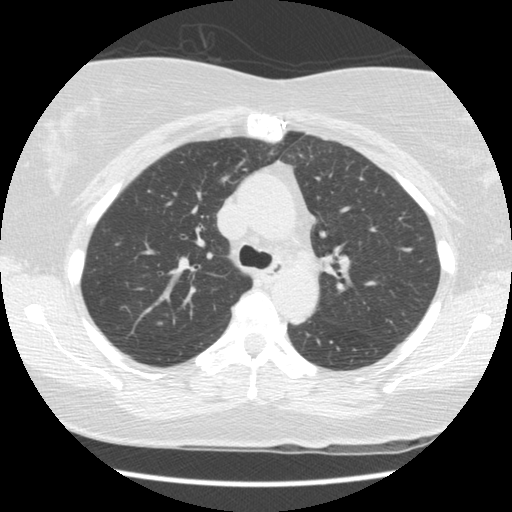
This is axial slice 108 of 154 (slice 1 is the lowest) of a chest CT; the image is 330 mm wide and the slice is 2.50 mm thick. Pulmonary nodule, outlined by all four readers, three of them on this slice. Box on this slice left=402, top=248, right=412, bottom=252, the union of the readers' outlines on this slice; longest diameter on this slice 4.5 mm on average over the three outlines (1.4–6.7 mm). The readers' prevailing ratings and who disagreed, for the whole nodule: texture 5/5 (solid) by two of four readers; the rest gave 2/5 (one), 4/5 (one); margin 5/5 (circumscribed) by two of four readers; the rest gave 2/5 (one), 3/5 (one); sphericity split among the readers: 3/5 (ovoid) (two), 5/5 (round) (two); calcification absent, all four readers agreeing; internal structure soft tissue, all four readers agreeing; subtlety 4/5 by two of four readers; the rest gave 2/5 (one), 3/5 (one); malignancy likelihood split among the readers: 1/5 (one), 2/5 (one), 3/5 (one), 4/5 (one). Scale key (1–5): texture non-solid→solid, margin indistinct→circumscribed, sphericity linear→round, subtlety extremely subtle→obvious, malignancy likelihood highly unlikely→highly suspicious of cancer. Box edges are in pixels from the top-left corner of the image.
Acquired at 120 kVp and reconstructed with the STANDARD kernel.